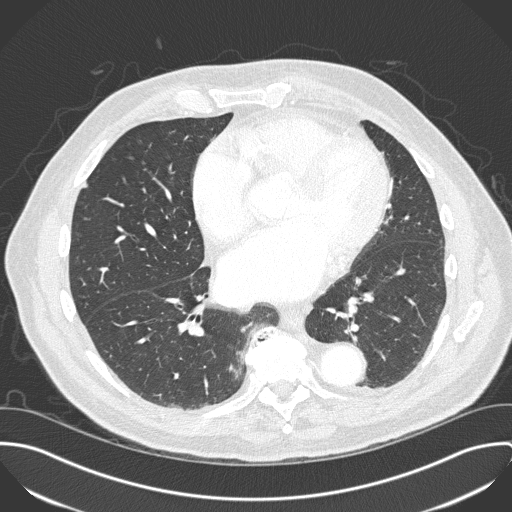
One axial slice (140 of 330, counting up from the lowest) of a chest CT acquired at 120 kVp with the B45f kernel; the image is 390 mm wide and the slice is 1.00 mm thick.
Pulmonary nodule, outlined by two of the four readers. Box on this slice left=82, top=182, right=88, bottom=188, the union of the readers' outlines on this slice; longest diameter on this slice 5.3 mm on average over the two outlines (5.1–5.5 mm). Ratings, by the readers' most common answer with dissent counted, for the whole nodule: texture 5/5 (solid) from both readers; margin split among the readers: 4/5 (one), 5/5 (circumscribed) (one); sphericity split among the readers: 3/5 (ovoid) (one), 4/5 (one); calcification absent from both readers; internal structure soft tissue from both readers; subtlety split among the readers: 3/5 (one), 4/5 (one); malignancy likelihood split among the readers: 2/5 (one), 3/5 (one). Scale key (1–5): texture non-solid→solid, margin indistinct→circumscribed, sphericity linear→round, subtlety extremely subtle→obvious, malignancy likelihood highly unlikely→highly suspicious of cancer. Box edges are in pixels from the top-left corner of the image.